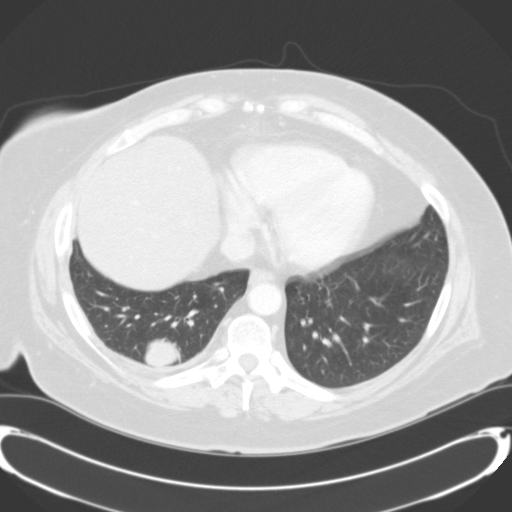
Chest CT, axial plane, 120 kVp, kernel B31f. Slice 61/124 from the bottom of the scan; thickness 3.00 mm; image width 391 mm.
Pulmonary nodule outlined by three of the four readers; box left=144, top=338, right=182, bottom=367 (the union of the readers' outlines on this slice); longest diameter on this slice 29.2–30.2 mm across the three outlines. Ratings across the readers, for the whole nodule: texture from 4/5 to 5/5 (solid) across the three readers; margin from 4/5 to 5/5 (circumscribed) across the three readers; sphericity 4/5, all three readers agreeing; calcification absent from all three readers; internal structure soft tissue from all three readers; subtlety 5/5 from all three readers; malignancy likelihood from 3/5 to 5/5 across the three readers. Scale key (1–5): texture non-solid→solid, margin indistinct→circumscribed, sphericity linear→round, subtlety extremely subtle→obvious, malignancy likelihood highly unlikely→highly suspicious of cancer. Box edges are in pixels from the top-left corner of the image.